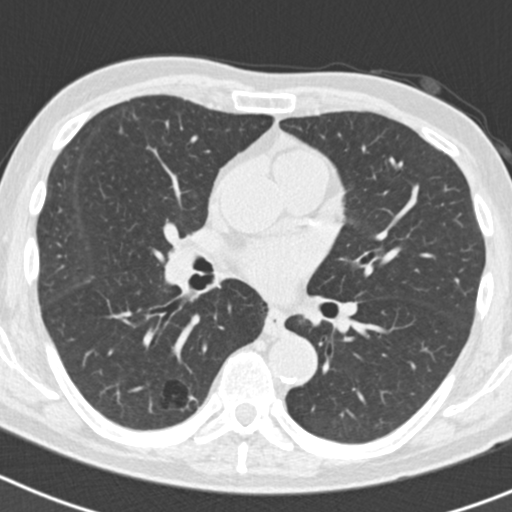
Chest CT, axial plane, 120 kVp, kernel B30f. Slice 103/186 from the bottom of the scan; thickness 2.00 mm; image width 300 mm.
Pulmonary nodule outlined by three of the four readers, two of them on this slice; box left=117, top=128, right=123, bottom=136 (the union of the readers' outlines on this slice); longest diameter on this slice 5.1 mm on average over the two outlines (4.7–5.5 mm). The readers' prevailing ratings and who disagreed, for the whole nodule: texture 4/5 by two of three readers; the rest gave 5/5 (solid) (one); margin 4/5 from all three readers; most readers (two of three) put sphericity at 4/5, others 3/5 (ovoid) (one); calcification absent from all three readers; internal structure soft tissue from all three readers; subtlety split among the readers: 2/5 (one), 3/5 (one), 4/5 (one); malignancy likelihood split among the readers: 1/5 (one), 2/5 (one), 3/5 (one). Scale key (1–5): texture non-solid→solid, margin indistinct→circumscribed, sphericity linear→round, subtlety extremely subtle→obvious, malignancy likelihood highly unlikely→highly suspicious of cancer. Box edges are in pixels from the top-left corner of the image.